Axial chest CT slice 78 of 122 (counted from the lowest slice); tube voltage 135 kVp, convolution kernel FC01; slices 3.00 mm thick, image width 300 mm.
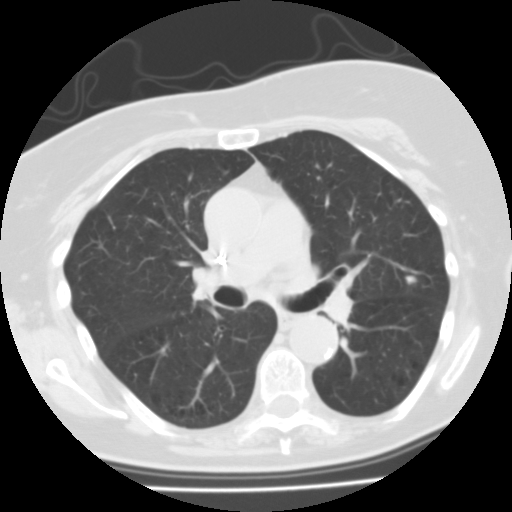
Pulmonary nodule outlined by all four readers; box left=405, top=275, right=417, bottom=285 (the union of the readers' outlines on this slice); the four outlines give a longest diameter on this slice between 7.4 and 7.9 mm. The readers' ratings, as ranges where they differ, for the whole nodule: texture from 4/5 to 5/5 (solid) across the four readers; margin from 3/5 to 5/5 (circumscribed) across the four readers; sphericity from 3/5 (ovoid) to 4/5 across the four readers; calcification: absent (three), solid calcification (one); internal structure soft tissue from all four readers; subtlety 2–4/5 (the readers disagree); malignancy likelihood rated between 1 and 3 out of 5 by the four readers. Scale key (1–5): texture non-solid→solid, margin indistinct→circumscribed, sphericity linear→round, subtlety extremely subtle→obvious, malignancy likelihood highly unlikely→highly suspicious of cancer. Box edges are in pixels from the top-left corner of the image.